One axial slice (68 of 115, counting up from the lowest) of a chest CT acquired at 135 kVp with the FC01 kernel; the image is 373 mm wide and the slice is 3.00 mm thick.
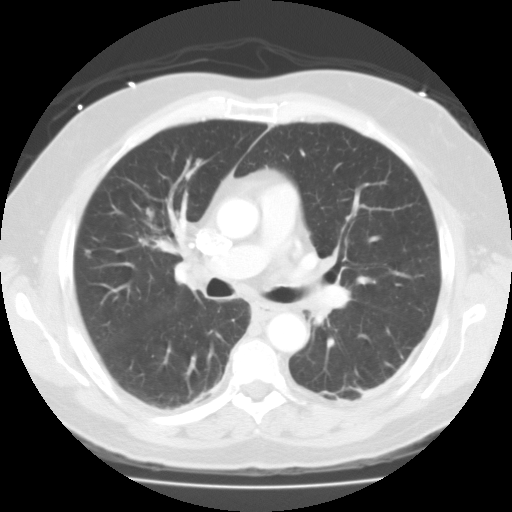
Two pulmonary nodules are outlined on this slice; from the image's left to its right: (1) Pulmonary nodule outlined by one of the four readers; box left=85, top=250, right=92, bottom=254 (that reader's outline on this slice); longest diameter on this slice 5.6 mm. Ratings by that reader, for the whole nodule: texture 5/5 (solid); margin 3/5; sphericity 3/5 (ovoid); calcification solid calcification; internal structure soft tissue; subtlety 5/5; malignancy likelihood 3/5. (2) Pulmonary nodule, outlined by one of the four readers. Box on this slice left=195, top=158, right=202, bottom=166, that reader's outline on this slice; longest diameter on this slice 6.7 mm. That reader's ratings, for the whole nodule: texture 5/5 (solid); margin 4/5; sphericity 4/5; calcification absent; internal structure soft tissue; subtlety 5/5; malignancy likelihood 1/5. Scale key (1–5): texture non-solid→solid, margin indistinct→circumscribed, sphericity linear→round, subtlety extremely subtle→obvious, malignancy likelihood highly unlikely→highly suspicious of cancer. Box edges are in pixels from the top-left corner of the image.